Axial slice 281 of 417 of a chest CT (slice 1 is the lowest), reconstructed with the STANDARD kernel at 120 kVp; 1.25 mm slice thickness and 360 mm image width.
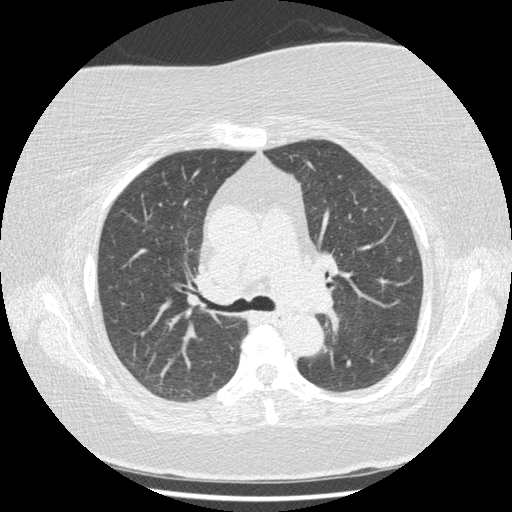
Pulmonary nodule, outlined by three of the four readers. Box on this slice left=396, top=257, right=402, bottom=262, the union of the readers' outlines on this slice; longest diameter on this slice 4.3 mm on average over the three outlines (4.1–4.7 mm). The readers' prevailing ratings and who disagreed, for the whole nodule: texture 5/5 (solid) by two of three readers; the rest gave 4/5 (one); most readers (two of three) put margin at 4/5, others 5/5 (circumscribed) (one); sphericity 4/5 by two of three readers; the rest gave 5/5 (round) (one); calcification absent from all three readers; internal structure soft tissue from all three readers; most readers (two of three) put subtlety at 4/5, others 5/5 (one); malignancy likelihood 3/5 by two of three readers; the rest gave 2/5 (one). Scale key (1–5): texture non-solid→solid, margin indistinct→circumscribed, sphericity linear→round, subtlety extremely subtle→obvious, malignancy likelihood highly unlikely→highly suspicious of cancer. Box edges are in pixels from the top-left corner of the image.